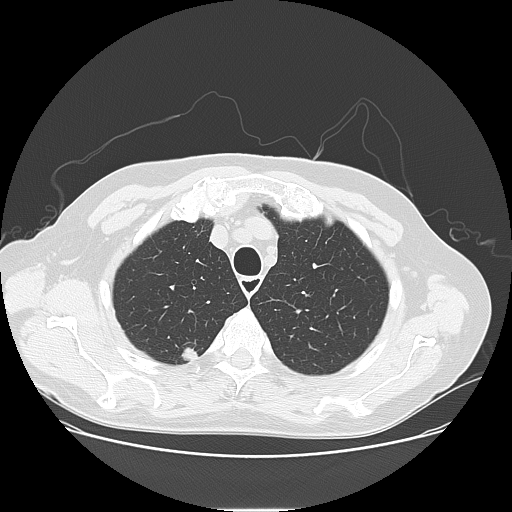
Chest CT, axial plane, 120 kVp, kernel LUNG. Slice 114/141 from the bottom of the scan; thickness 2.50 mm; image width 390 mm.
Pulmonary nodule, outlined by all four readers. Box on this slice left=181, top=346, right=198, bottom=361, the union of the readers' outlines on this slice; longest diameter on this slice 12.3 mm on average over the four outlines (11.1–13.7 mm). The readers' prevailing ratings and who disagreed, for the whole nodule: texture 5/5 (solid) by three of four readers; the rest gave 3/5 (part-solid) (one); margin 5/5 (circumscribed) by two of four readers; the rest gave 2/5 (one), 4/5 (one); sphericity 4/5 by two of four readers; the rest gave 3/5 (ovoid) (one), 5/5 (round) (one); calcification absent from all four readers; internal structure soft tissue from all four readers; most readers (three of four) put subtlety at 5/5, others 4/5 (one); malignancy likelihood 5/5 by two of four readers; the rest gave 3/5 (one), 4/5 (one). Scale key (1–5): texture non-solid→solid, margin indistinct→circumscribed, sphericity linear→round, subtlety extremely subtle→obvious, malignancy likelihood highly unlikely→highly suspicious of cancer. Box edges are in pixels from the top-left corner of the image.